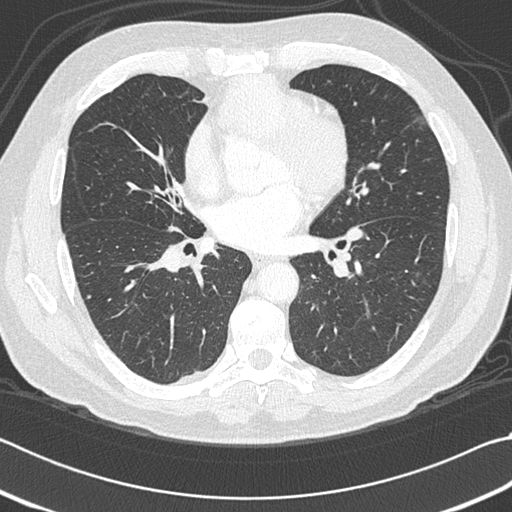
One axial slice (155 of 312, counting up from the lowest) of a chest CT acquired at 120 kVp with the B45f kernel; the image is 340 mm wide and the slice is 1.00 mm thick.
Pulmonary nodule at left=358, top=167, right=364, bottom=173 (box = that reader's outline on this slice), outlined by one of the four readers; longest diameter on this slice 5.2 mm. That reader's ratings, for the whole nodule: texture 5/5 (solid); margin 3/5; sphericity 2/5; calcification absent; internal structure soft tissue; subtlety 1/5; malignancy likelihood 2/5. Scale key (1–5): texture non-solid→solid, margin indistinct→circumscribed, sphericity linear→round, subtlety extremely subtle→obvious, malignancy likelihood highly unlikely→highly suspicious of cancer. Box edges are in pixels from the top-left corner of the image.